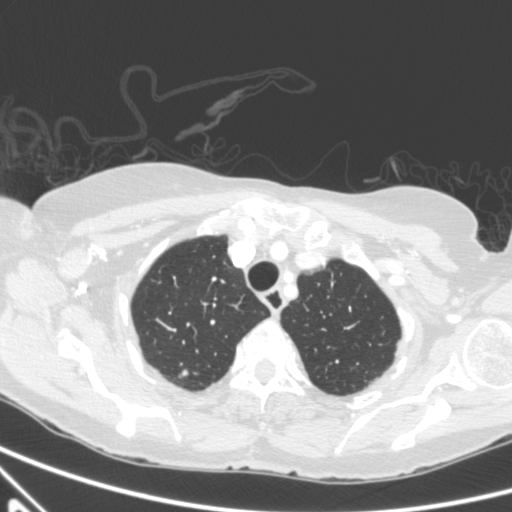
Slice 512/590 of a chest CT, counting up from the lowest; image width 321 mm, slice thickness 0.90 mm. Pulmonary nodule, outlined by three of the four readers. Box on this slice left=182, top=368, right=189, bottom=376, the union of the readers' outlines on this slice; longest diameter on this slice 5.0 mm on average over the three outlines (4.8–5.4 mm). Ratings, by the readers' most common answer with dissent counted, for the whole nodule: most readers (two of three) put texture at 4/5, others 5/5 (solid) (one); margin split among the readers: 3/5 (one), 4/5 (one), 5/5 (circumscribed) (one); sphericity split among the readers: 3/5 (ovoid) (one), 4/5 (one), 5/5 (round) (one); calcification absent from all three readers; internal structure soft tissue from all three readers; subtlety 3/5 from all three readers; most readers (two of three) put malignancy likelihood at 3/5, others 2/5 (one). Scale key (1–5): texture non-solid→solid, margin indistinct→circumscribed, sphericity linear→round, subtlety extremely subtle→obvious, malignancy likelihood highly unlikely→highly suspicious of cancer. Box edges are in pixels from the top-left corner of the image.
Scan settings: 120 kVp, B reconstruction kernel.